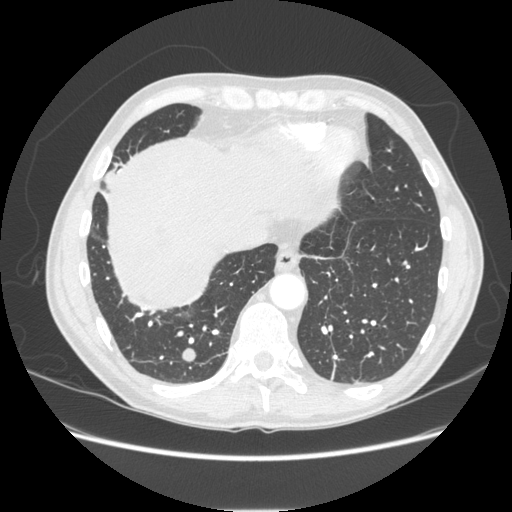
Slice 67/253 of a chest CT, counting up from the lowest; image width 380 mm, slice thickness 1.25 mm. Pulmonary nodule outlined by all four readers; box left=182, top=348, right=197, bottom=362 (the union of the readers' outlines on this slice); longest diameter on this slice 11.4 mm on average over the four outlines (11.0–12.4 mm). Ratings, by the readers' most common answer with dissent counted, for the whole nodule: texture 5/5 (solid), all four readers agreeing; margin 5/5 (circumscribed) from all four readers; sphericity 5/5 (round) by three of four readers; the rest gave 4/5 (one); calcification absent from all four readers; internal structure soft tissue from all four readers; subtlety 5/5 by two of four readers; the rest gave 3/5 (one), 4/5 (one); malignancy likelihood split among the readers: 2/5 (one), 3/5 (one), 4/5 (one), 5/5 (one). Scale key (1–5): texture non-solid→solid, margin indistinct→circumscribed, sphericity linear→round, subtlety extremely subtle→obvious, malignancy likelihood highly unlikely→highly suspicious of cancer. Box edges are in pixels from the top-left corner of the image.
Tube voltage 120 kVp; convolution kernel STANDARD.